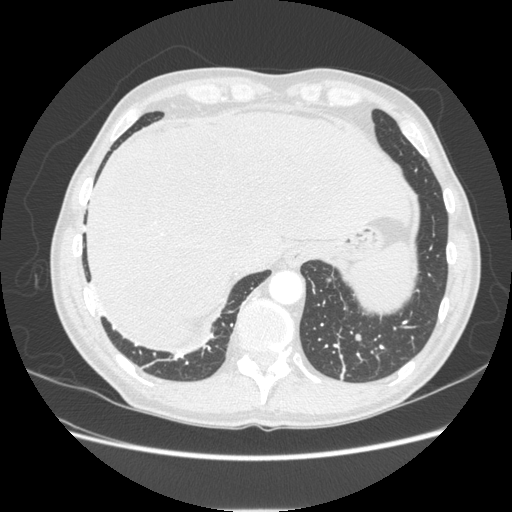
This is axial slice 50 of 253 (slice 1 is the lowest) of a chest CT; the image is 380 mm wide and the slice is 1.25 mm thick. Two pulmonary nodules are outlined on this slice; from the image's left to its right: (1) Pulmonary nodule, outlined by all four readers, two of them on this slice. Box on this slice left=325, top=278, right=332, bottom=282, the union of the readers' outlines on this slice; longest diameter on this slice 3.3–5.7 mm across the two outlines. Ratings across the readers, for the whole nodule: texture 5/5 (solid), all four readers agreeing; margin 5/5 (circumscribed), all four readers agreeing; sphericity from 3/5 (ovoid) to 5/5 (round) across the four readers; calcification absent from all four readers; internal structure soft tissue from all four readers; subtlety 5/5 from all four readers; malignancy likelihood from 3/5 to 5/5 across the four readers. (2) Pulmonary nodule, outlined by all four readers. Box on this slice left=354, top=334, right=362, bottom=342, the union of the readers' outlines on this slice; longest diameter on this slice 6.4 mm on average over the four outlines (5.8–6.8 mm). Ratings, by the readers' most common answer with dissent counted, for the whole nodule: texture 5/5 (solid), all four readers agreeing; margin 5/5 (circumscribed) from all four readers; sphericity 5/5 (round) by three of four readers; the rest gave 4/5 (one); calcification absent from all four readers; internal structure soft tissue, all four readers agreeing; subtlety 3/5 by two of four readers; the rest gave 2/5 (one), 4/5 (one); malignancy likelihood 2/5 by two of four readers; the rest gave 3/5 (one), 4/5 (one). Scale key (1–5): texture non-solid→solid, margin indistinct→circumscribed, sphericity linear→round, subtlety extremely subtle→obvious, malignancy likelihood highly unlikely→highly suspicious of cancer. Box edges are in pixels from the top-left corner of the image.
Acquired at 120 kVp and reconstructed with the STANDARD kernel.